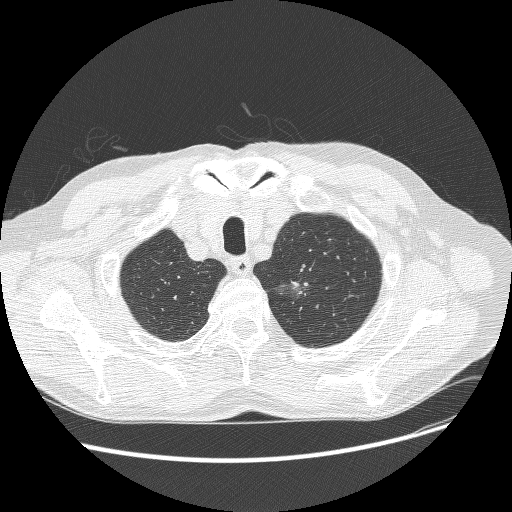
Chest CT, axial plane, 120 kVp, kernel BONE. Slice 236/268 from the bottom of the scan; thickness 1.25 mm; image width 380 mm.
Pulmonary nodule, outlined by three of the four readers, two of them on this slice. Box on this slice left=274, top=283, right=309, bottom=301, the union of the readers' outlines on this slice; median longest diameter on this slice 26.3 mm (readers' outlines 26.2–26.4 mm). Ratings, median across the readers with their spread, for the whole nodule: texture 3/5 (part-solid), all three readers agreeing; margin 1/5 (indistinct) from all three readers; sphericity 3/5 (ovoid) at the median of three readers, spread 3/5 (ovoid) to 4/5; calcification absent from all three readers; internal structure soft tissue from all three readers; median subtlety 5/5 (readers ranged 4–5); malignancy likelihood 4/5 at the median of three readers, spread 4–5. Scale key (1–5): texture non-solid→solid, margin indistinct→circumscribed, sphericity linear→round, subtlety extremely subtle→obvious, malignancy likelihood highly unlikely→highly suspicious of cancer. Box edges are in pixels from the top-left corner of the image.